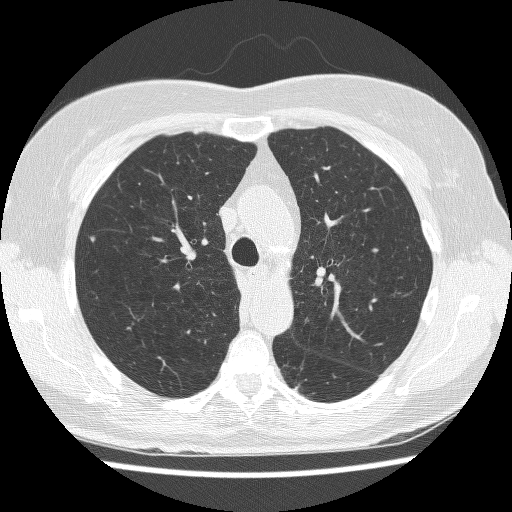
Chest CT, axial plane, 120 kVp, kernel BONE. Slice 174/241 from the bottom of the scan; thickness 1.25 mm; image width 312 mm.
Pulmonary nodule at left=89, top=235, right=96, bottom=243 (box = that reader's outline on this slice), outlined by one of the four readers; longest diameter on this slice 5.5 mm. Ratings by that reader, for the whole nodule: texture 3/5 (part-solid); margin 4/5; sphericity 4/5; calcification absent; internal structure soft tissue; subtlety 2/5; malignancy likelihood 3/5. Scale key (1–5): texture non-solid→solid, margin indistinct→circumscribed, sphericity linear→round, subtlety extremely subtle→obvious, malignancy likelihood highly unlikely→highly suspicious of cancer. Box edges are in pixels from the top-left corner of the image.